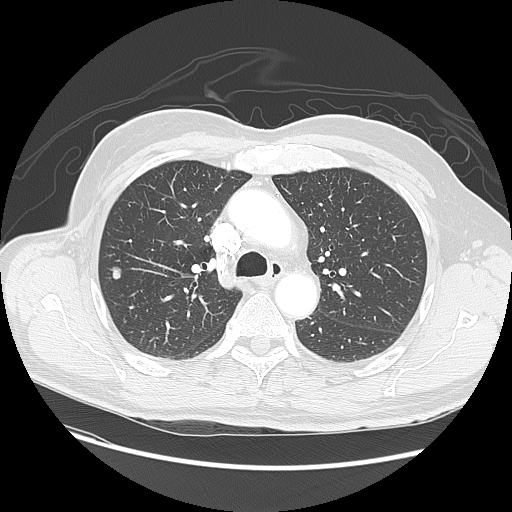
One axial slice (85 of 135, counting up from the lowest) of a chest CT acquired at 120 kVp with the LUNG kernel; the image is 400 mm wide and the slice is 2.50 mm thick.
Pulmonary nodule, outlined by all four readers. Box on this slice left=112, top=266, right=121, bottom=280, the union of the readers' outlines on this slice; longest diameter on this slice 10.2 mm on average over the four outlines (9.5–10.9 mm). Ratings, by the readers' most common answer with dissent counted, for the whole nodule: texture 5/5 (solid), all four readers agreeing; most readers (three of four) put margin at 5/5 (circumscribed), others 4/5 (one); sphericity split among the readers: 3/5 (ovoid) (two), 4/5 (two); calcification absent, all four readers agreeing; internal structure soft tissue, all four readers agreeing; most readers (three of four) put subtlety at 5/5, others 4/5 (one); malignancy likelihood 4/5 by three of four readers; the rest gave 2/5 (one). Scale key (1–5): texture non-solid→solid, margin indistinct→circumscribed, sphericity linear→round, subtlety extremely subtle→obvious, malignancy likelihood highly unlikely→highly suspicious of cancer. Box edges are in pixels from the top-left corner of the image.